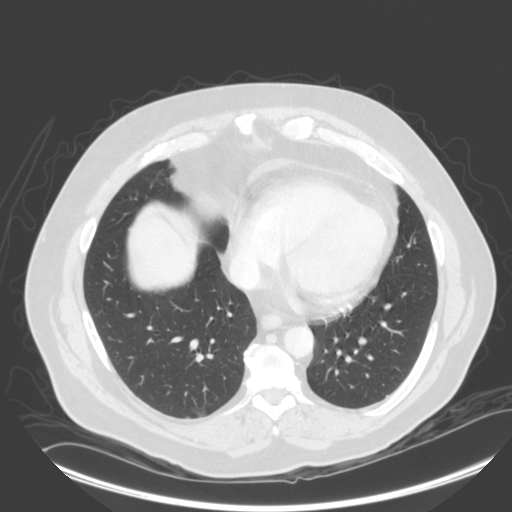
One axial slice (116 of 305, counting up from the lowest) of a chest CT acquired at 140 kVp with the B kernel; the image is 427 mm wide and the slice is 2.00 mm thick.
Pulmonary nodule outlined by three of the four readers, two of them on this slice; box left=186, top=416, right=190, bottom=418 (the union of the readers' outlines on this slice); longest diameter on this slice 2.8 mm on average over the two outlines (1.9–3.7 mm). Ratings, by the readers' most common answer with dissent counted, for the whole nodule: texture 5/5 (solid), all three readers agreeing; most readers (two of three) put margin at 5/5 (circumscribed), others 4/5 (one); sphericity 4/5, all three readers agreeing; calcification absent, all three readers agreeing; internal structure soft tissue from all three readers; most readers (two of three) put subtlety at 5/5, others 4/5 (one); most readers (two of three) put malignancy likelihood at 3/5, others 2/5 (one). Scale key (1–5): texture non-solid→solid, margin indistinct→circumscribed, sphericity linear→round, subtlety extremely subtle→obvious, malignancy likelihood highly unlikely→highly suspicious of cancer. Box edges are in pixels from the top-left corner of the image.